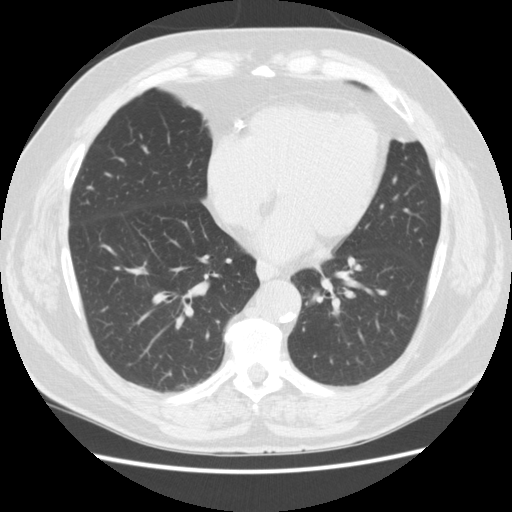
This is axial slice 66 of 148 (slice 1 is the lowest) of a chest CT; the image is 360 mm wide and the slice is 2.50 mm thick. Two pulmonary nodules on this slice, listed from the image's left to its right. (1) Pulmonary nodule, outlined by one of the four readers. Box on this slice left=84, top=185, right=93, bottom=189, that reader's outline on this slice; longest diameter on this slice 6.7 mm. That reader's ratings, for the whole nodule: texture 5/5 (solid); margin 5/5 (circumscribed); sphericity 3/5 (ovoid); calcification absent; internal structure soft tissue; subtlety 4/5; malignancy likelihood 2/5. (2) Pulmonary nodule at left=417, top=169, right=421, bottom=175 (box = the union of the readers' outlines on this slice), outlined by two of the four readers; the two outlines give a longest diameter on this slice between 4.5 and 4.7 mm. The readers' ratings, as ranges where they differ, for the whole nodule: texture from 4/5 to 5/5 (solid) across the two readers; margin from 3/5 to 4/5 across the two readers; sphericity from 3/5 (ovoid) to 5/5 (round) across the two readers; calcification absent, both readers agreeing; internal structure soft tissue from both readers; subtlety 2/5 from both readers; malignancy likelihood 2/5, both readers agreeing. Scale key (1–5): texture non-solid→solid, margin indistinct→circumscribed, sphericity linear→round, subtlety extremely subtle→obvious, malignancy likelihood highly unlikely→highly suspicious of cancer. Box edges are in pixels from the top-left corner of the image.
Acquired at 120 kVp and reconstructed with the STANDARD kernel.